Chest CT, axial plane, 120 kVp, kernel B31f. Slice 74/127 from the bottom of the scan; thickness 3.00 mm; image width 275 mm.
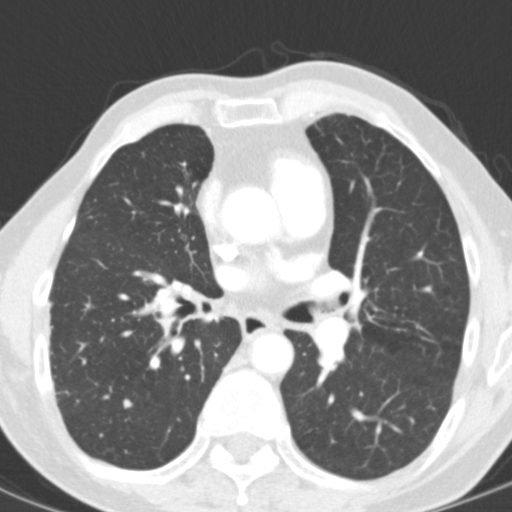
Pulmonary nodule at left=122, top=399, right=134, bottom=410 (box = the union of the readers' outlines on this slice), outlined by three of the four readers; the three outlines give a longest diameter on this slice between 4.8 and 7.0 mm. The readers' ratings, as ranges where they differ, for the whole nodule: texture from 4/5 to 5/5 (solid) across the three readers; margin from 3/5 to 5/5 (circumscribed) across the three readers; sphericity 4/5 from all three readers; calcification absent, all three readers agreeing; internal structure soft tissue, all three readers agreeing; subtlety rated between 2 and 4 out of 5 by the three readers; malignancy likelihood from 1/5 to 3/5 across the three readers. Scale key (1–5): texture non-solid→solid, margin indistinct→circumscribed, sphericity linear→round, subtlety extremely subtle→obvious, malignancy likelihood highly unlikely→highly suspicious of cancer. Box edges are in pixels from the top-left corner of the image.